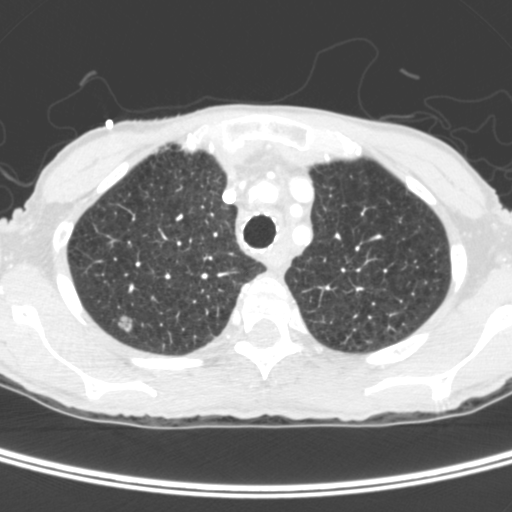
One axial slice (314 of 400, counting up from the lowest) of a chest CT acquired at 120 kVp with the C kernel; the image is 270 mm wide and the slice is 1.50 mm thick.
Pulmonary nodule, outlined by three of the four readers. Box on this slice left=117, top=316, right=133, bottom=334, the union of the readers' outlines on this slice; median longest diameter on this slice 9.9 mm (readers' outlines 9.2–9.9 mm). Ratings, median across the readers with their spread, for the whole nodule: median texture 5/5 (solid) (readers ranged 3/5 (part-solid) to 5/5 (solid)); margin 4/5, all three readers agreeing; sphericity 5/5 (round) at the median of three readers, spread 4/5 to 5/5 (round); calcification absent, all three readers agreeing; internal structure: soft tissue (two), air (one); subtlety 5/5, all three readers agreeing; malignancy likelihood 5/5 at the median of three readers, spread 4–5. Scale key (1–5): texture non-solid→solid, margin indistinct→circumscribed, sphericity linear→round, subtlety extremely subtle→obvious, malignancy likelihood highly unlikely→highly suspicious of cancer. Box edges are in pixels from the top-left corner of the image.